Axial slice 44 of 193 of a chest CT (slice 1 is the lowest), reconstructed with the B30f kernel at 120 kVp; 2.00 mm slice thickness and 360 mm image width.
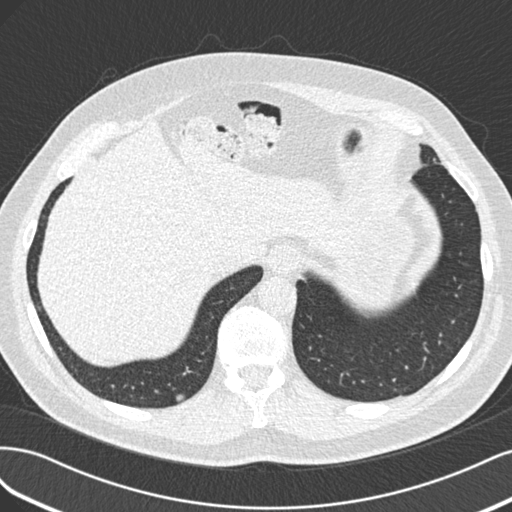
Pulmonary nodule, outlined by three of the four readers. Box on this slice left=176, top=395, right=183, bottom=402, the union of the readers' outlines on this slice; median longest diameter on this slice 5.5 mm (readers' outlines 5.5–6.5 mm). Median ratings and the readers' spread, for the whole nodule: median texture 5/5 (solid) (readers ranged 4/5 to 5/5 (solid)); median margin 5/5 (circumscribed) (readers ranged 3/5 to 5/5 (circumscribed)); sphericity 4/5 at the median of three readers, spread 4/5 to 5/5 (round); calcification absent from all three readers; internal structure soft tissue from all three readers; median subtlety 5/5 (readers ranged 4–5); median malignancy likelihood 3/5 (readers ranged 3–5). Scale key (1–5): texture non-solid→solid, margin indistinct→circumscribed, sphericity linear→round, subtlety extremely subtle→obvious, malignancy likelihood highly unlikely→highly suspicious of cancer. Box edges are in pixels from the top-left corner of the image.